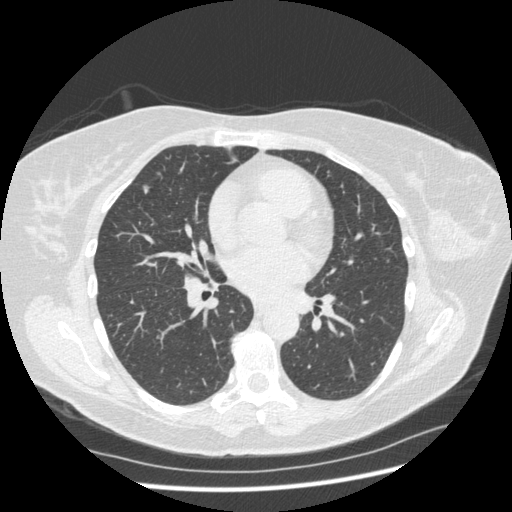
Axial chest CT slice 215 of 436 (counted from the lowest slice); 1.25 mm thick, image width 360 mm. Pulmonary nodule outlined by two of the four readers; box left=142, top=184, right=150, bottom=194 (the union of the readers' outlines on this slice); longest diameter on this slice 6.7–7.3 mm across the two outlines. The readers' ratings, as ranges where they differ, for the whole nodule: texture 5/5 (solid) from both readers; margin from 3/5 to 4/5 across the two readers; sphericity from 3/5 (ovoid) to 4/5 across the two readers; calcification absent from both readers; internal structure soft tissue, both readers agreeing; subtlety rated between 3 and 4 out of 5 by the two readers; malignancy likelihood rated between 2 and 4 out of 5 by the two readers. Scale key (1–5): texture non-solid→solid, margin indistinct→circumscribed, sphericity linear→round, subtlety extremely subtle→obvious, malignancy likelihood highly unlikely→highly suspicious of cancer. Box edges are in pixels from the top-left corner of the image.
Scan settings: 120 kVp, STANDARD reconstruction kernel.